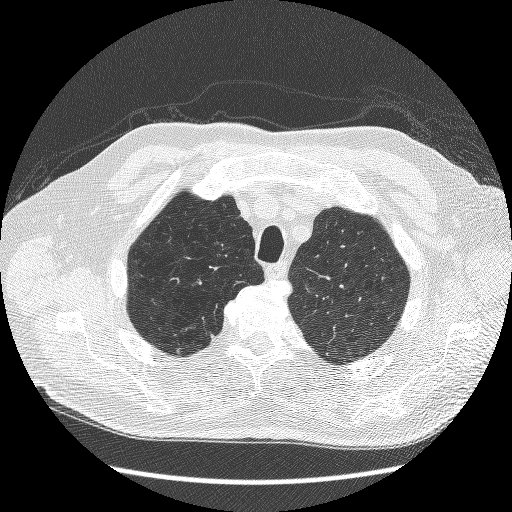
Slice 197/241 of a chest CT, counting up from the lowest; image width 360 mm, slice thickness 1.25 mm. Pulmonary nodule outlined by one of the four readers; box left=210, top=333, right=214, bottom=337 (that reader's outline on this slice); longest diameter on this slice 3.5 mm. Ratings by that reader, for the whole nodule: texture 5/5 (solid); margin 5/5 (circumscribed); sphericity 4/5; calcification absent; internal structure soft tissue; subtlety 4/5; malignancy likelihood 2/5. Scale key (1–5): texture non-solid→solid, margin indistinct→circumscribed, sphericity linear→round, subtlety extremely subtle→obvious, malignancy likelihood highly unlikely→highly suspicious of cancer. Box edges are in pixels from the top-left corner of the image.
Scan settings: 120 kVp, BONE reconstruction kernel.